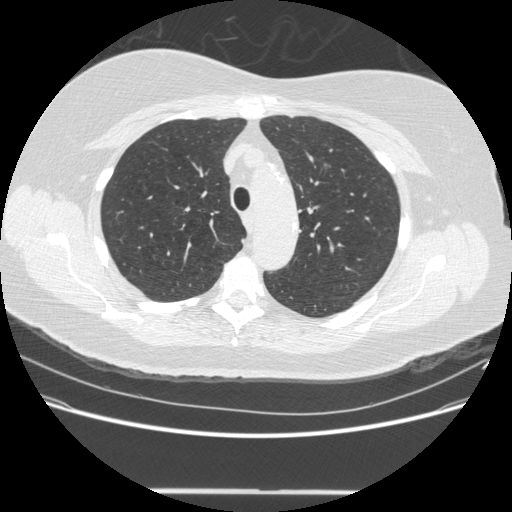
Chest CT, axial plane, 120 kVp, kernel STANDARD. Slice 356/481 from the bottom of the scan; thickness 1.25 mm; image width 380 mm.
Pulmonary nodule, outlined by three of the four readers, one of them on this slice. Box on this slice left=319, top=269, right=323, bottom=272, the one reader's outline on this slice; longest diameter on this slice 3.7 mm. Ratings, by the readers' most common answer with dissent counted, for the whole nodule: texture split among the readers: 3/5 (part-solid) (one), 4/5 (one), 5/5 (solid) (one); margin split among the readers: 2/5 (one), 3/5 (one), 4/5 (one); most readers (two of three) put sphericity at 4/5, others 3/5 (ovoid) (one); calcification absent from all three readers; internal structure soft tissue, all three readers agreeing; subtlety split among the readers: 2/5 (one), 3/5 (one), 4/5 (one); malignancy likelihood 3/5 by two of three readers; the rest gave 2/5 (one). Scale key (1–5): texture non-solid→solid, margin indistinct→circumscribed, sphericity linear→round, subtlety extremely subtle→obvious, malignancy likelihood highly unlikely→highly suspicious of cancer. Box edges are in pixels from the top-left corner of the image.